Chest CT, axial plane, 120 kVp, kernel STANDARD. Slice 239/433 from the bottom of the scan; thickness 1.25 mm; image width 280 mm.
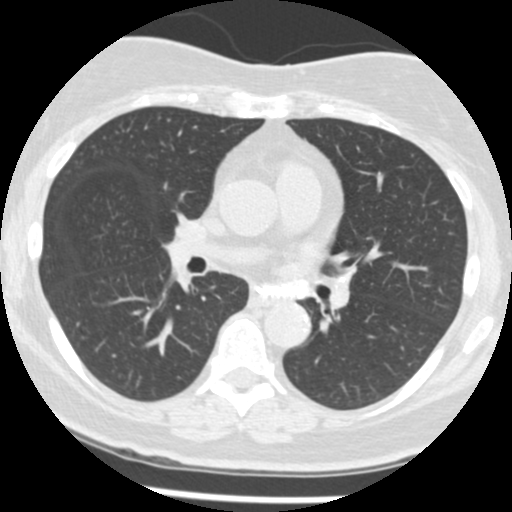
No nodule of 3 mm or larger was outlined by any of the four readers on this slice.